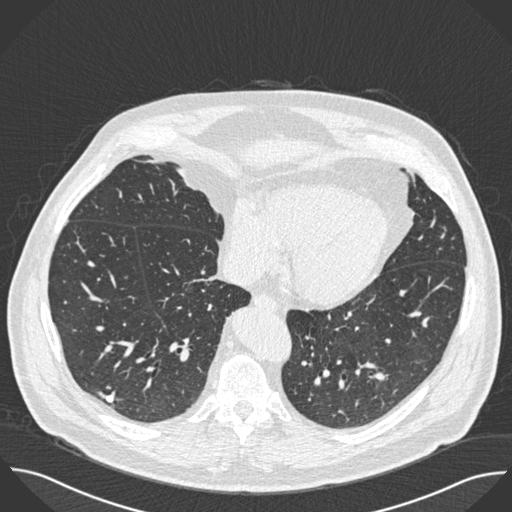
Axial chest CT slice 199 of 493 (counted from the lowest slice); tube voltage 120 kVp, convolution kernel B30f; slices 0.75 mm thick, image width 390 mm.
Pulmonary nodule at left=105, top=395, right=114, bottom=403 (box = the union of the readers' outlines on this slice), outlined by three of the four readers; longest diameter on this slice 6.1–7.2 mm across the three outlines. Ratings across the readers, for the whole nodule: texture 5/5 (solid) from all three readers; margin 5/5 (circumscribed), all three readers agreeing; sphericity from 4/5 to 5/5 (round) across the three readers; calcification solid calcification, all three readers agreeing; internal structure soft tissue from all three readers; subtlety 4–5/5 (the readers disagree); malignancy likelihood 1/5, all three readers agreeing. Scale key (1–5): texture non-solid→solid, margin indistinct→circumscribed, sphericity linear→round, subtlety extremely subtle→obvious, malignancy likelihood highly unlikely→highly suspicious of cancer. Box edges are in pixels from the top-left corner of the image.